One axial slice (197 of 255, counting up from the lowest) of a chest CT acquired at 120 kVp with the BONE kernel; the image is 335 mm wide and the slice is 1.25 mm thick.
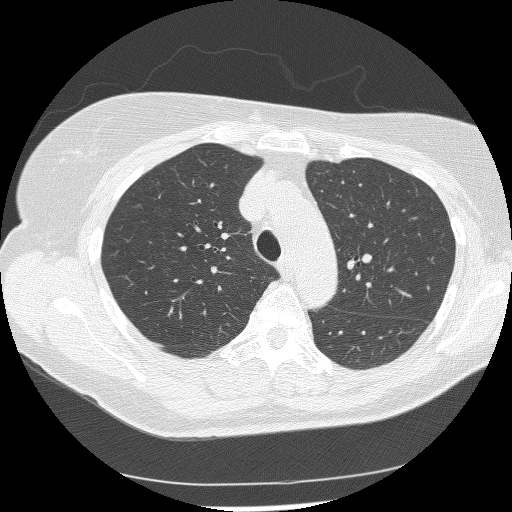
No nodule of 3 mm or larger was outlined by any of the four readers on this slice.